Axial chest CT slice 488 of 764 (counted from the lowest slice); tube voltage 120 kVp, convolution kernel B31f; slices 1.00 mm thick, image width 331 mm.
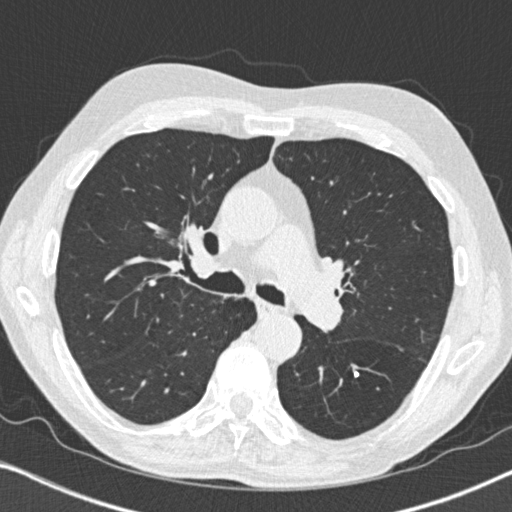
Pulmonary nodule outlined by two of the four readers; box left=354, top=371, right=360, bottom=378 (the union of the readers' outlines on this slice); median longest diameter on this slice 4.7 mm (readers' outlines 4.3–5.0 mm). Ratings, median across the readers with their spread, for the whole nodule: texture 5/5 (solid) from both readers; margin 5/5 (circumscribed), both readers agreeing; median sphericity 4.5/5 (readers ranged 4/5 to 5/5 (round)); calcification solid calcification, both readers agreeing; internal structure soft tissue from both readers; subtlety 5/5, both readers agreeing; malignancy likelihood 1/5, both readers agreeing. Scale key (1–5): texture non-solid→solid, margin indistinct→circumscribed, sphericity linear→round, subtlety extremely subtle→obvious, malignancy likelihood highly unlikely→highly suspicious of cancer. Box edges are in pixels from the top-left corner of the image.